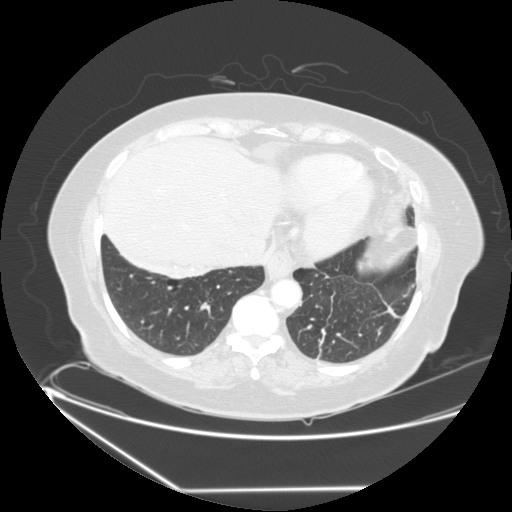
Axial slice 75 of 241 of a chest CT (slice 1 is the lowest), reconstructed with the STANDARD kernel at 120 kVp; 1.25 mm slice thickness and 421 mm image width.
Pulmonary nodule outlined by all four readers, three of them on this slice; box left=140, top=319, right=145, bottom=324 (the union of the readers' outlines on this slice); median longest diameter on this slice 4.1 mm (readers' outlines 3.4–5.3 mm). Ratings, median across the readers with their spread, for the whole nodule: texture 5/5 (solid), all four readers agreeing; margin 5/5 (circumscribed) from all four readers; sphericity 3.5/5 at the median of four readers, spread 2/5 to 5/5 (round); calcification: solid calcification (three), absent (one); internal structure soft tissue from all four readers; subtlety 2.5/5 at the median of four readers, spread 2–5; median malignancy likelihood 1/5 (readers ranged 1–2). Scale key (1–5): texture non-solid→solid, margin indistinct→circumscribed, sphericity linear→round, subtlety extremely subtle→obvious, malignancy likelihood highly unlikely→highly suspicious of cancer. Box edges are in pixels from the top-left corner of the image.